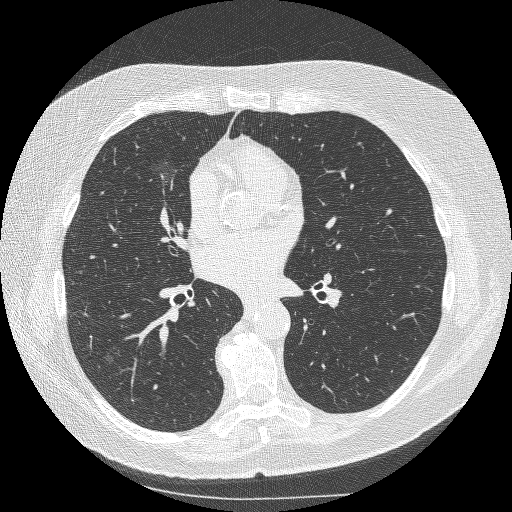
Axial slice 146 of 253 of a chest CT (slice 1 is the lowest), reconstructed with the BONE kernel at 120 kVp; 1.25 mm slice thickness and 320 mm image width.
Two pulmonary nodules are outlined on this slice; from the image's left to its right: (1) Pulmonary nodule outlined by three of the four readers; box left=104, top=354, right=114, bottom=365 (the union of the readers' outlines on this slice); longest diameter on this slice 6.2 mm on average over the three outlines (4.4–7.5 mm). The readers' prevailing ratings and who disagreed, for the whole nodule: texture 1/5 (non-solid) from all three readers; margin 2/5 by two of three readers; the rest gave 1/5 (indistinct) (one); sphericity 3/5 (ovoid) by two of three readers; the rest gave 5/5 (round) (one); calcification absent from all three readers; internal structure soft tissue, all three readers agreeing; most readers (two of three) put subtlety at 1/5, others 3/5 (one); most readers (two of three) put malignancy likelihood at 3/5, others 4/5 (one). (2) Pulmonary nodule, outlined by two of the four readers. Box on this slice left=149, top=159, right=175, bottom=184, the union of the readers' outlines on this slice; longest diameter on this slice 15.9 mm on average over the two outlines (14.8–17.0 mm). Ratings, by the readers' most common answer with dissent counted, for the whole nodule: texture 1/5 (non-solid), both readers agreeing; margin 1/5 (indistinct) from both readers; sphericity split among the readers: 3/5 (ovoid) (one), 4/5 (one); calcification absent, both readers agreeing; internal structure soft tissue from both readers; subtlety split among the readers: 1/5 (one), 3/5 (one); malignancy likelihood split among the readers: 3/5 (one), 4/5 (one). Scale key (1–5): texture non-solid→solid, margin indistinct→circumscribed, sphericity linear→round, subtlety extremely subtle→obvious, malignancy likelihood highly unlikely→highly suspicious of cancer. Box edges are in pixels from the top-left corner of the image.